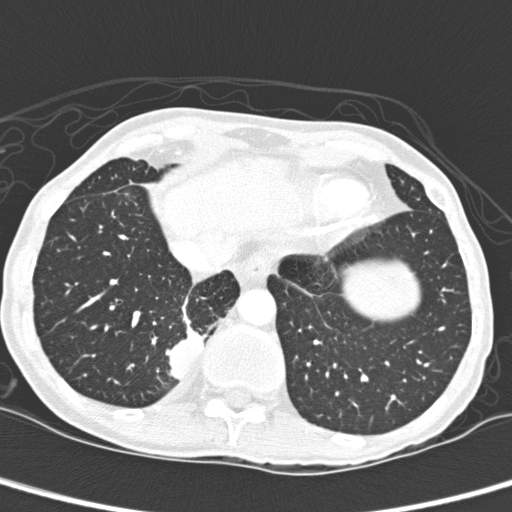
Chest CT, axial plane, 120 kVp, kernel D. Slice 57/280 from the bottom of the scan; thickness 1.00 mm; image width 289 mm.
Pulmonary nodule, outlined by two of the four readers. Box on this slice left=167, top=327, right=207, bottom=380, the union of the readers' outlines on this slice; the two outlines give a longest diameter on this slice between 30.1 and 30.8 mm. Ratings across the readers, for the whole nodule: texture 5/5 (solid), both readers agreeing; margin 4/5, both readers agreeing; sphericity 3/5 (ovoid), both readers agreeing; calcification absent, both readers agreeing; internal structure soft tissue from both readers; subtlety 5/5 from both readers; malignancy likelihood rated between 2 and 3 out of 5 by the two readers. Scale key (1–5): texture non-solid→solid, margin indistinct→circumscribed, sphericity linear→round, subtlety extremely subtle→obvious, malignancy likelihood highly unlikely→highly suspicious of cancer. Box edges are in pixels from the top-left corner of the image.